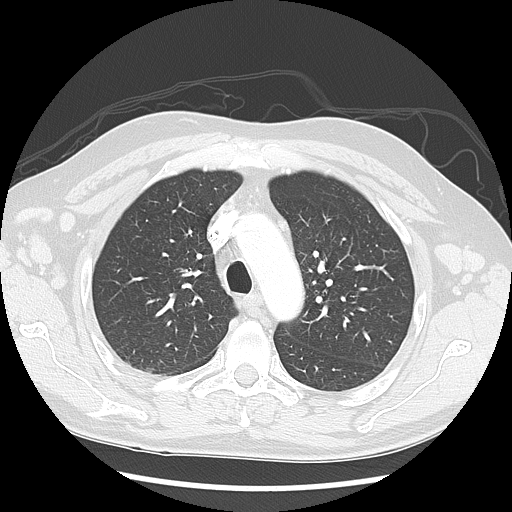
Chest CT, axial plane, 120 kVp, kernel LUNG. Slice 104/139 from the bottom of the scan; thickness 2.50 mm; image width 360 mm.
The readers outlined no nodule of 3 mm or more on this slice.